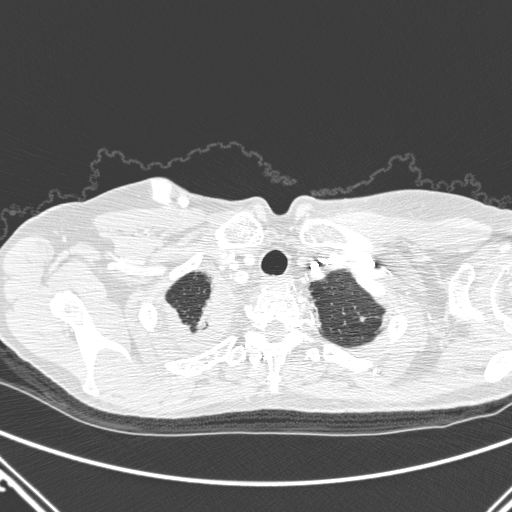
Axial chest CT slice 247 of 290 (counted from the lowest slice); 1.00 mm thick, image width 339 mm. Pulmonary nodule outlined by three of the four readers; box left=358, top=316, right=366, bottom=322 (the union of the readers' outlines on this slice); median longest diameter on this slice 3.3 mm (readers' outlines 3.3–5.7 mm). Ratings, median across the readers with their spread, for the whole nodule: texture 5/5 (solid), all three readers agreeing; margin 5/5 (circumscribed), all three readers agreeing; sphericity 5/5 (round), all three readers agreeing; calcification absent from all three readers; internal structure soft tissue, all three readers agreeing; median subtlety 4/5 (readers ranged 4–5); median malignancy likelihood 2/5 (readers ranged 2–3). Scale key (1–5): texture non-solid→solid, margin indistinct→circumscribed, sphericity linear→round, subtlety extremely subtle→obvious, malignancy likelihood highly unlikely→highly suspicious of cancer. Box edges are in pixels from the top-left corner of the image.
Tube voltage 120 kVp; convolution kernel D.